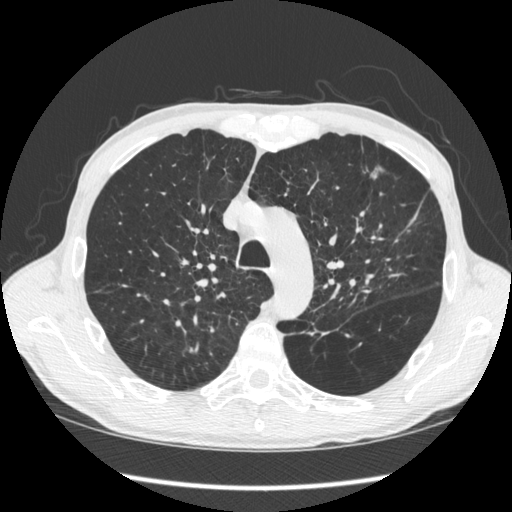
This is axial slice 422 of 583 (slice 1 is the lowest) of a chest CT; the image is 360 mm wide and the slice is 1.25 mm thick. Pulmonary nodule, outlined by all four readers. Box on this slice left=370, top=165, right=386, bottom=180, the union of the readers' outlines on this slice; longest diameter on this slice 9.7 mm on average over the four outlines (7.6–12.3 mm). The readers' prevailing ratings and who disagreed, for the whole nodule: texture 5/5 (solid) from all four readers; margin 5/5 (circumscribed) by two of four readers; the rest gave 3/5 (one), 4/5 (one); sphericity 2/5 by two of four readers; the rest gave 4/5 (one), 5/5 (round) (one); calcification absent from all four readers; internal structure soft tissue, all four readers agreeing; subtlety 5/5 by two of four readers; the rest gave 3/5 (one), 4/5 (one); malignancy likelihood 5/5 by two of four readers; the rest gave 2/5 (one), 4/5 (one). Scale key (1–5): texture non-solid→solid, margin indistinct→circumscribed, sphericity linear→round, subtlety extremely subtle→obvious, malignancy likelihood highly unlikely→highly suspicious of cancer. Box edges are in pixels from the top-left corner of the image.
Scan settings: 120 kVp, STANDARD reconstruction kernel.